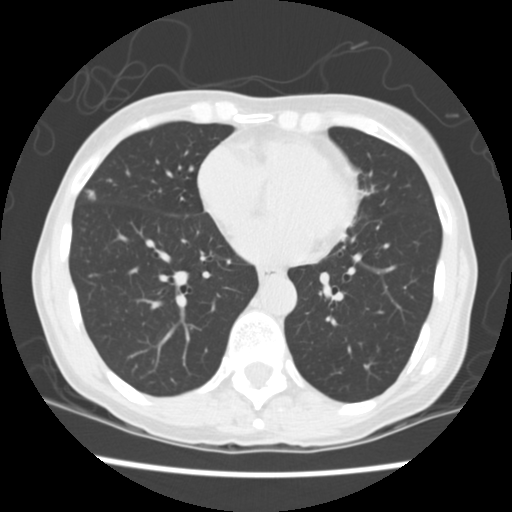
Axial chest CT slice 66 of 163 (counted from the lowest slice); tube voltage 120 kVp, convolution kernel STANDARD; slices 2.50 mm thick, image width 300 mm.
Pulmonary nodule outlined by three of the four readers; box left=84, top=188, right=97, bottom=201 (the union of the readers' outlines on this slice); longest diameter on this slice 8.3–10.0 mm across the three outlines. The readers' ratings, as ranges where they differ, for the whole nodule: texture from 2/5 to 5/5 (solid) across the three readers; margin from 2/5 to 5/5 (circumscribed) across the three readers; sphericity 3/5 (ovoid), all three readers agreeing; calcification absent from all three readers; internal structure soft tissue, all three readers agreeing; subtlety rated between 2 and 5 out of 5 by the three readers; malignancy likelihood rated between 2 and 4 out of 5 by the three readers. Scale key (1–5): texture non-solid→solid, margin indistinct→circumscribed, sphericity linear→round, subtlety extremely subtle→obvious, malignancy likelihood highly unlikely→highly suspicious of cancer. Box edges are in pixels from the top-left corner of the image.